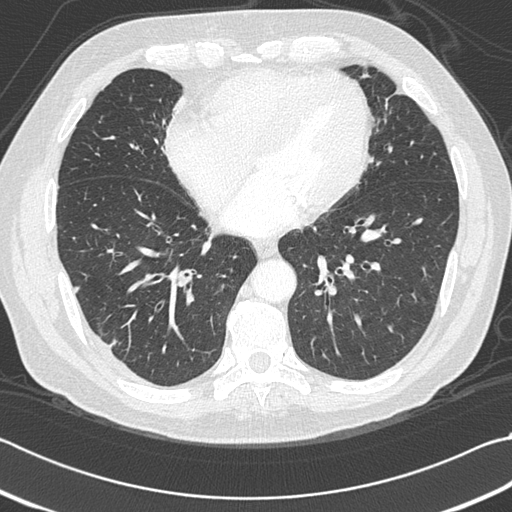
Chest CT, axial plane, 120 kVp, kernel B45f. Slice 131/312 from the bottom of the scan; thickness 1.00 mm; image width 340 mm.
Pulmonary nodule outlined by one of the four readers; box left=73, top=285, right=80, bottom=294 (that reader's outline on this slice); longest diameter on this slice 6.5 mm. Ratings by that reader, for the whole nodule: texture 5/5 (solid); margin 5/5 (circumscribed); sphericity 4/5; calcification absent; internal structure soft tissue; subtlety 4/5; malignancy likelihood 2/5. Scale key (1–5): texture non-solid→solid, margin indistinct→circumscribed, sphericity linear→round, subtlety extremely subtle→obvious, malignancy likelihood highly unlikely→highly suspicious of cancer. Box edges are in pixels from the top-left corner of the image.